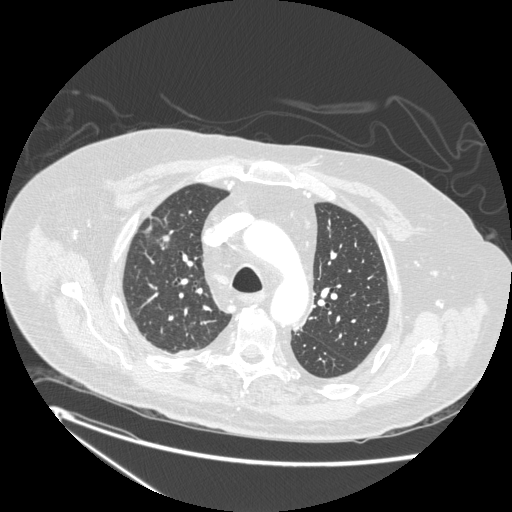
Axial chest CT slice 172 of 238 (counted from the lowest slice); 1.25 mm thick, image width 400 mm. Pulmonary nodule outlined by two of the four readers; box left=163, top=234, right=170, bottom=242 (the union of the readers' outlines on this slice); longest diameter on this slice 6.1–6.7 mm across the two outlines. The readers' ratings, as ranges where they differ, for the whole nodule: texture 5/5 (solid), both readers agreeing; margin from 2/5 to 4/5 across the two readers; sphericity from 2/5 to 4/5 across the two readers; calcification absent from both readers; internal structure soft tissue from both readers; subtlety rated between 4 and 5 out of 5 by the two readers; malignancy likelihood 3/5 from both readers. Scale key (1–5): texture non-solid→solid, margin indistinct→circumscribed, sphericity linear→round, subtlety extremely subtle→obvious, malignancy likelihood highly unlikely→highly suspicious of cancer. Box edges are in pixels from the top-left corner of the image.
Scan settings: 120 kVp, STANDARD reconstruction kernel.